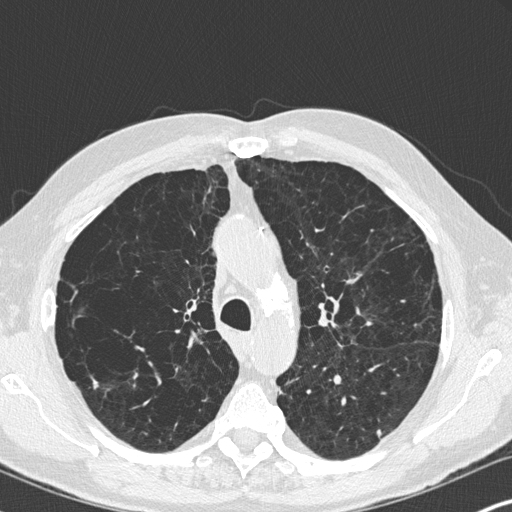
Axial chest CT slice 223 of 347 (counted from the lowest slice); tube voltage 120 kVp, convolution kernel B45f; slices 1.00 mm thick, image width 320 mm.
Two pulmonary nodules on this slice, listed from the image's left to its right. (1) Pulmonary nodule at left=93, top=381, right=99, bottom=389 (box = that reader's outline on this slice), outlined by one of the four readers; longest diameter on this slice 5.2 mm. Ratings by that reader, for the whole nodule: texture 5/5 (solid); margin 5/5 (circumscribed); sphericity 3/5 (ovoid); calcification absent; internal structure soft tissue; subtlety 3/5; malignancy likelihood 3/5. (2) Pulmonary nodule at left=375, top=429, right=382, bottom=439 (box = the union of the readers' outlines on this slice), outlined by all four readers; longest diameter on this slice 5.8 mm on average over the four outlines (5.2–6.4 mm). The readers' prevailing ratings and who disagreed, for the whole nodule: texture 5/5 (solid), all four readers agreeing; margin 5/5 (circumscribed) by two of four readers; the rest gave 2/5 (one), 4/5 (one); sphericity split among the readers: 3/5 (ovoid) (two), 4/5 (two); calcification absent, all four readers agreeing; internal structure soft tissue from all four readers; most readers (three of four) put subtlety at 4/5, others 5/5 (one); malignancy likelihood 3/5, all four readers agreeing. Scale key (1–5): texture non-solid→solid, margin indistinct→circumscribed, sphericity linear→round, subtlety extremely subtle→obvious, malignancy likelihood highly unlikely→highly suspicious of cancer. Box edges are in pixels from the top-left corner of the image.